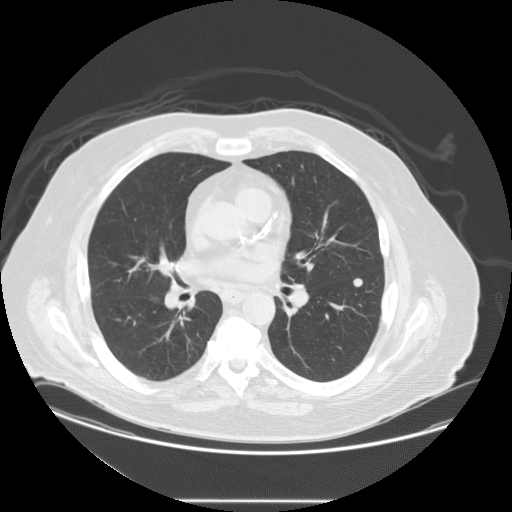
Slice 78/133 of a chest CT, counting up from the lowest; image width 440 mm, slice thickness 2.50 mm. Pulmonary nodule outlined by all four readers; box left=352, top=277, right=364, bottom=288 (the union of the readers' outlines on this slice); median longest diameter on this slice 9.4 mm (readers' outlines 9.0–10.6 mm). Ratings, median across the readers with their spread, for the whole nodule: texture 5/5 (solid), all four readers agreeing; margin 5/5 (circumscribed), all four readers agreeing; median sphericity 5/5 (round) (readers ranged 4/5 to 5/5 (round)); calcification absent, all four readers agreeing; internal structure soft tissue, all four readers agreeing; subtlety 4/5 at the median of four readers, spread 3–5; median malignancy likelihood 3/5 (readers ranged 2–3). Scale key (1–5): texture non-solid→solid, margin indistinct→circumscribed, sphericity linear→round, subtlety extremely subtle→obvious, malignancy likelihood highly unlikely→highly suspicious of cancer. Box edges are in pixels from the top-left corner of the image.
Scan settings: 120 kVp, STANDARD reconstruction kernel.